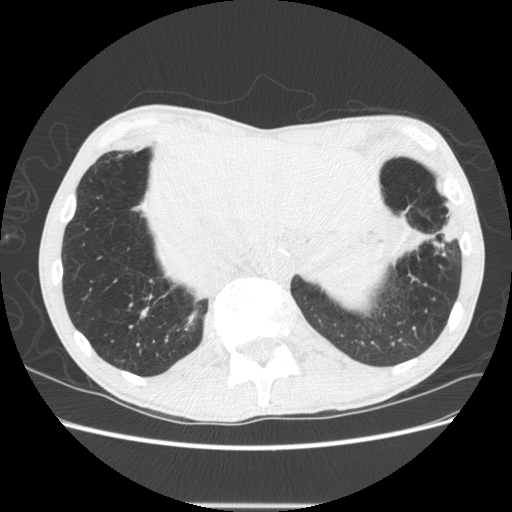
Axial slice 120 of 605 of a chest CT (slice 1 is the lowest), reconstructed with the STANDARD kernel at 120 kVp; 1.25 mm slice thickness and 360 mm image width.
Pulmonary nodule at left=443, top=213, right=458, bottom=241 (box = that reader's outline on this slice), outlined by one of the four readers; longest diameter on this slice 20.1 mm. That reader's ratings, for the whole nodule: texture 4/5; margin 4/5; sphericity 2/5; calcification absent; internal structure soft tissue; subtlety 5/5; malignancy likelihood 4/5. Scale key (1–5): texture non-solid→solid, margin indistinct→circumscribed, sphericity linear→round, subtlety extremely subtle→obvious, malignancy likelihood highly unlikely→highly suspicious of cancer. Box edges are in pixels from the top-left corner of the image.